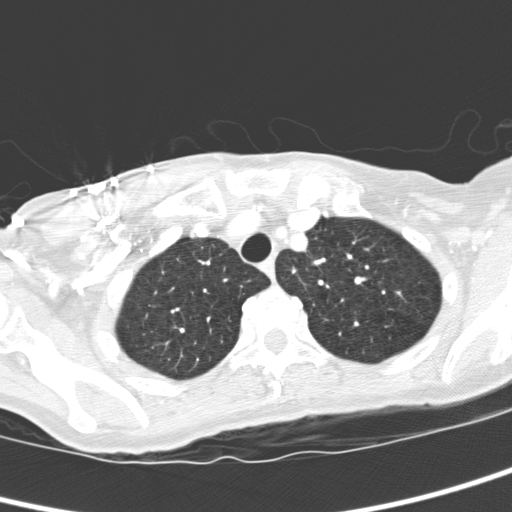
Axial slice 272 of 321 of a chest CT (slice 1 is the lowest), reconstructed with the D kernel at 120 kVp; 2.00 mm slice thickness and 285 mm image width.
Pulmonary nodule, outlined by all four readers, one of them on this slice. Box on this slice left=174, top=317, right=188, bottom=329, the one reader's outline on this slice; longest diameter on this slice 10.3 mm. The readers' prevailing ratings and who disagreed, for the whole nodule: texture 5/5 (solid) from all four readers; most readers (three of four) put margin at 5/5 (circumscribed), others 4/5 (one); sphericity 4/5 by three of four readers; the rest gave 3/5 (ovoid) (one); calcification absent from all four readers; internal structure soft tissue from all four readers; subtlety split among the readers: 4/5 (two), 5/5 (two); malignancy likelihood 3/5 by two of four readers; the rest gave 4/5 (one), 5/5 (one). Scale key (1–5): texture non-solid→solid, margin indistinct→circumscribed, sphericity linear→round, subtlety extremely subtle→obvious, malignancy likelihood highly unlikely→highly suspicious of cancer. Box edges are in pixels from the top-left corner of the image.